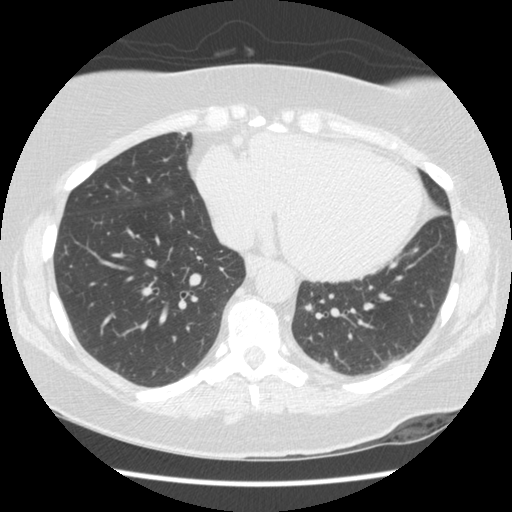
Chest CT, axial plane, 120 kVp, kernel STANDARD. Slice 56/154 from the bottom of the scan; thickness 2.50 mm; image width 330 mm.
Pulmonary nodule, outlined by one of the four readers. Box on this slice left=305, top=304, right=312, bottom=311, that reader's outline on this slice; longest diameter on this slice 5.2 mm. That reader's ratings, for the whole nodule: texture 4/5; margin 3/5; sphericity 2/5; calcification absent; internal structure soft tissue; subtlety 4/5; malignancy likelihood 1/5. Scale key (1–5): texture non-solid→solid, margin indistinct→circumscribed, sphericity linear→round, subtlety extremely subtle→obvious, malignancy likelihood highly unlikely→highly suspicious of cancer. Box edges are in pixels from the top-left corner of the image.